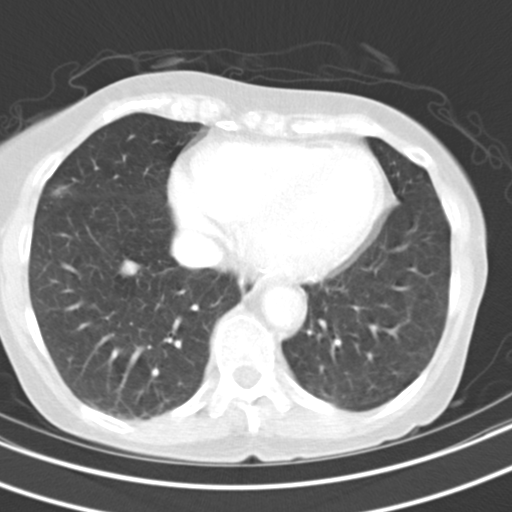
Axial slice 86 of 129 of a chest CT (slice 1 is the lowest), reconstructed with the B30s kernel at 130 kVp; 5.00 mm slice thickness and 302 mm image width.
Pulmonary nodule, outlined by all four readers. Box on this slice left=119, top=258, right=142, bottom=278, the union of the readers' outlines on this slice; median longest diameter on this slice 13.2 mm (readers' outlines 11.9–14.4 mm). Median ratings and the readers' spread, for the whole nodule: texture 5/5 (solid) from all four readers; margin 5/5 (circumscribed), all four readers agreeing; sphericity 4.5/5 at the median of four readers, spread 4/5 to 5/5 (round); calcification absent, all four readers agreeing; internal structure soft tissue from all four readers; subtlety 4.5/5 at the median of four readers, spread 3–5; malignancy likelihood 3.5/5 at the median of four readers, spread 2–5. Scale key (1–5): texture non-solid→solid, margin indistinct→circumscribed, sphericity linear→round, subtlety extremely subtle→obvious, malignancy likelihood highly unlikely→highly suspicious of cancer. Box edges are in pixels from the top-left corner of the image.